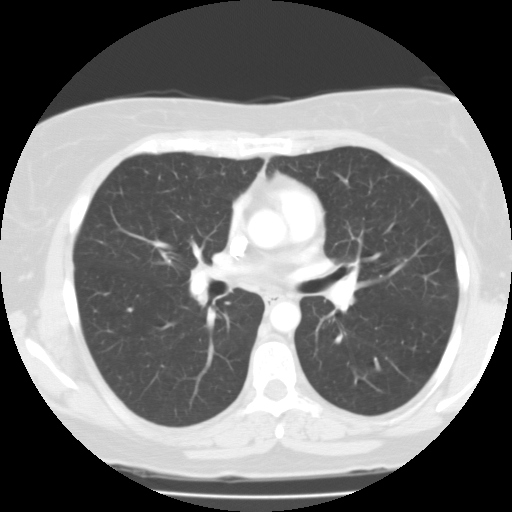
Axial chest CT slice 65 of 112 (counted from the lowest slice); tube voltage 135 kVp, convolution kernel FC01; slices 3.00 mm thick, image width 337 mm.
This slice carries no reader outline of a nodule 3 mm or larger.